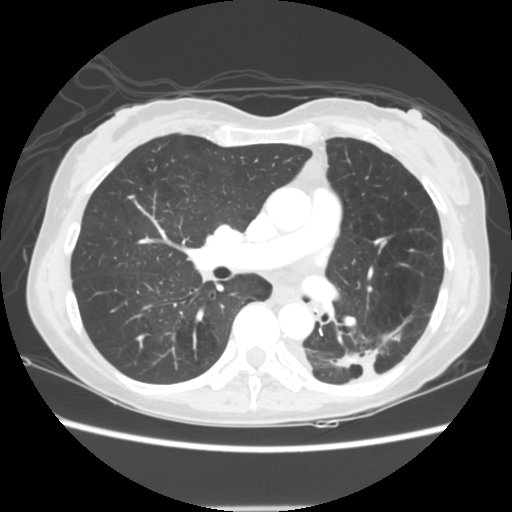
Slice 83/144 of a chest CT, counting up from the lowest; image width 340 mm, slice thickness 2.50 mm. No nodule of 3 mm or larger was outlined by any of the four readers on this slice.
Tube voltage 120 kVp; convolution kernel STANDARD.